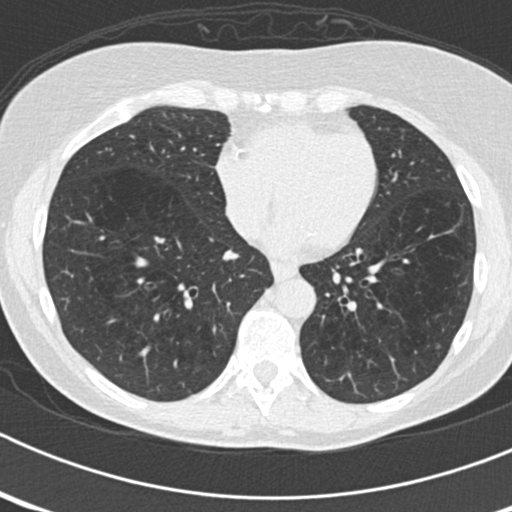
Chest CT, axial plane, 120 kVp, kernel B30f. Slice 69/176 from the bottom of the scan; thickness 2.00 mm; image width 300 mm.
Pulmonary nodule, outlined by three of the four readers, one of them on this slice. Box on this slice left=434, top=342, right=442, bottom=349, the one reader's outline on this slice; longest diameter on this slice 5.9 mm. Ratings across the readers, for the whole nodule: texture from 4/5 to 5/5 (solid) across the three readers; margin from 4/5 to 5/5 (circumscribed) across the three readers; sphericity from 4/5 to 5/5 (round) across the three readers; calcification absent, all three readers agreeing; internal structure soft tissue from all three readers; subtlety from 3/5 to 4/5 across the three readers; malignancy likelihood 3/5, all three readers agreeing. Scale key (1–5): texture non-solid→solid, margin indistinct→circumscribed, sphericity linear→round, subtlety extremely subtle→obvious, malignancy likelihood highly unlikely→highly suspicious of cancer. Box edges are in pixels from the top-left corner of the image.